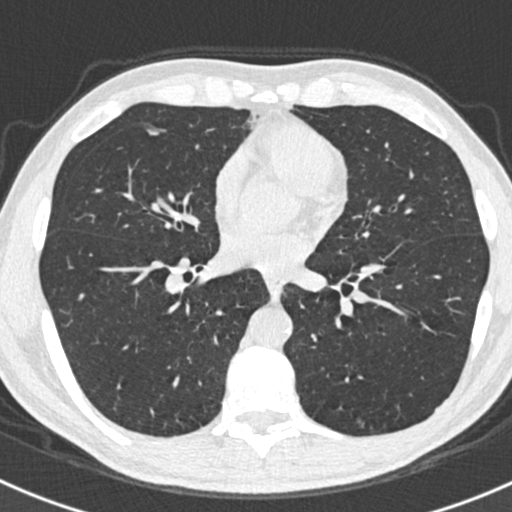
Axial slice 293 of 538 of a chest CT (slice 1 is the lowest), reconstructed with the B30f kernel at 120 kVp; 0.75 mm slice thickness and 310 mm image width.
Pulmonary nodule at left=147, top=128, right=160, bottom=137 (box = the union of the readers' outlines on this slice), outlined by all four readers; the four outlines give a longest diameter on this slice between 6.8 and 8.1 mm. Ratings across the readers, for the whole nodule: texture from 4/5 to 5/5 (solid) across the four readers; margin from 3/5 to 5/5 (circumscribed) across the four readers; sphericity from 2/5 to 4/5 across the four readers; calcification absent from all four readers; internal structure soft tissue from all four readers; subtlety 3–4/5 (the readers disagree); malignancy likelihood rated between 1 and 3 out of 5 by the four readers. Scale key (1–5): texture non-solid→solid, margin indistinct→circumscribed, sphericity linear→round, subtlety extremely subtle→obvious, malignancy likelihood highly unlikely→highly suspicious of cancer. Box edges are in pixels from the top-left corner of the image.